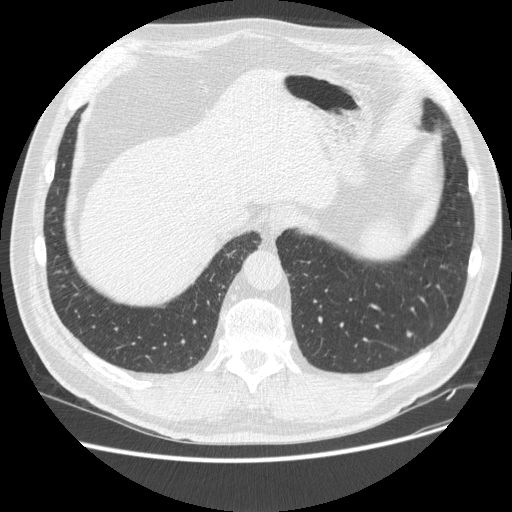
Slice 122/513 of a chest CT, counting up from the lowest; image width 380 mm, slice thickness 1.25 mm. Pulmonary nodule at left=406, top=330, right=412, bottom=337 (box = that reader's outline on this slice), outlined by one of the four readers; longest diameter on this slice 6.4 mm. Ratings by that reader, for the whole nodule: texture 5/5 (solid); margin 4/5; sphericity 4/5; calcification absent; internal structure soft tissue; subtlety 4/5; malignancy likelihood 3/5. Scale key (1–5): texture non-solid→solid, margin indistinct→circumscribed, sphericity linear→round, subtlety extremely subtle→obvious, malignancy likelihood highly unlikely→highly suspicious of cancer. Box edges are in pixels from the top-left corner of the image.
Scan settings: 120 kVp, STANDARD reconstruction kernel.